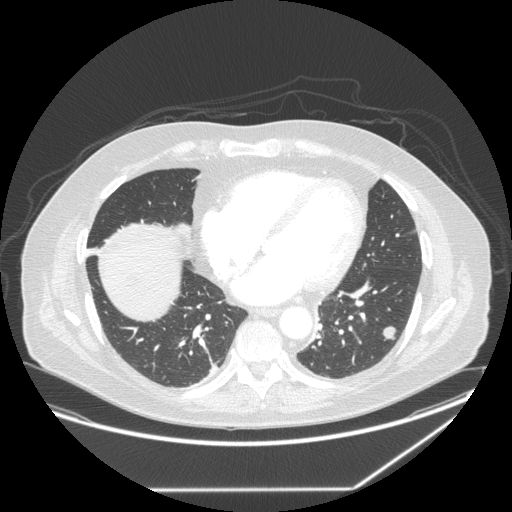
Axial slice 108 of 258 of a chest CT (slice 1 is the lowest), reconstructed with the STANDARD kernel at 120 kVp; 1.25 mm slice thickness and 440 mm image width.
Pulmonary nodule at left=382, top=326, right=397, bottom=341 (box = the union of the readers' outlines on this slice), outlined by all four readers; median longest diameter on this slice 13.5 mm (readers' outlines 11.0–14.8 mm). Median ratings and the readers' spread, for the whole nodule: texture 5/5 (solid) from all four readers; margin 4.5/5 at the median of four readers, spread 4/5 to 5/5 (circumscribed); sphericity 4.5/5 at the median of four readers, spread 3/5 (ovoid) to 5/5 (round); calcification absent from all four readers; internal structure soft tissue from all four readers; subtlety 5/5 at the median of four readers, spread 3–5; median malignancy likelihood 4/5 (readers ranged 2–5). Scale key (1–5): texture non-solid→solid, margin indistinct→circumscribed, sphericity linear→round, subtlety extremely subtle→obvious, malignancy likelihood highly unlikely→highly suspicious of cancer. Box edges are in pixels from the top-left corner of the image.